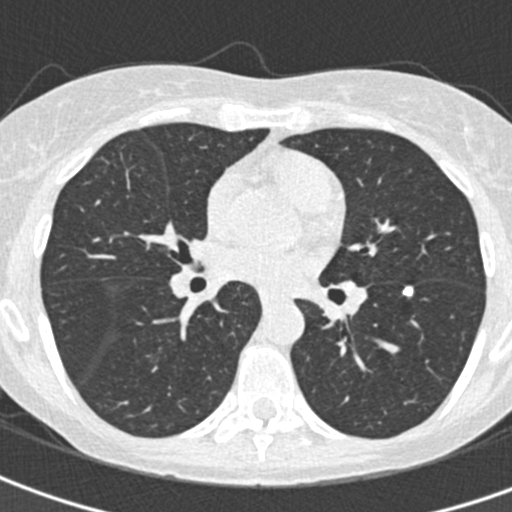
This is axial slice 222 of 425 (slice 1 is the lowest) of a chest CT; the image is 276 mm wide and the slice is 0.75 mm thick. Pulmonary nodule, outlined by all four readers. Box on this slice left=402, top=286, right=414, bottom=297, the union of the readers' outlines on this slice; the four outlines give a longest diameter on this slice between 5.8 and 6.8 mm. The readers' ratings, as ranges where they differ, for the whole nodule: texture 5/5 (solid), all four readers agreeing; margin 5/5 (circumscribed), all four readers agreeing; sphericity from 2/5 to 5/5 (round) across the four readers; calcification solid calcification from all four readers; internal structure soft tissue, all four readers agreeing; subtlety 5/5, all four readers agreeing; malignancy likelihood 1/5 from all four readers. Scale key (1–5): texture non-solid→solid, margin indistinct→circumscribed, sphericity linear→round, subtlety extremely subtle→obvious, malignancy likelihood highly unlikely→highly suspicious of cancer. Box edges are in pixels from the top-left corner of the image.
Scan settings: 120 kVp, B30f reconstruction kernel.